Axial slice 111 of 178 of a chest CT (slice 1 is the lowest), reconstructed with the STANDARD kernel at 120 kVp; 1.25 mm slice thickness and 360 mm image width.
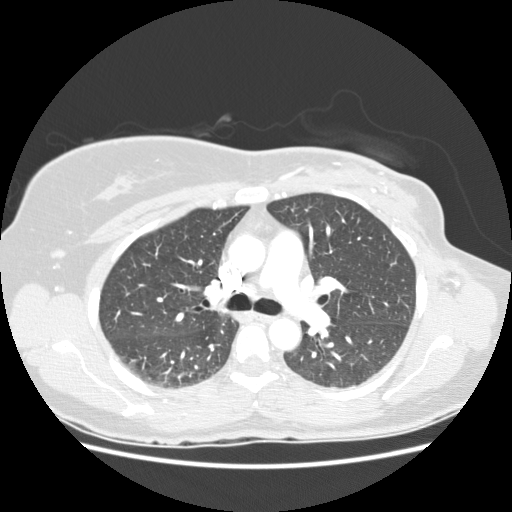
No nodule 3 mm or larger was outlined here by any reader.